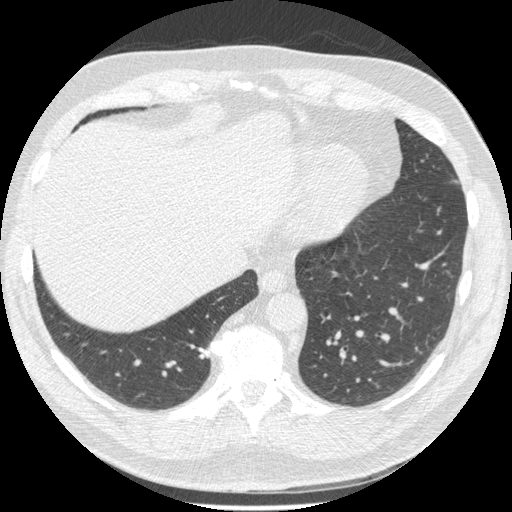
Slice 168/557 of a chest CT, counting up from the lowest; image width 360 mm, slice thickness 1.25 mm. Pulmonary nodule at left=198, top=347, right=211, bottom=359 (box = the union of the readers' outlines on this slice), outlined by all four readers, three of them on this slice; longest diameter on this slice 7.7 mm on average over the three outlines (6.5–9.9 mm). Ratings, by the readers' most common answer with dissent counted, for the whole nodule: texture 5/5 (solid), all four readers agreeing; margin 5/5 (circumscribed) by three of four readers; the rest gave 2/5 (one); sphericity split among the readers: 4/5 (two), 5/5 (round) (two); calcification solid calcification by two of four readers, absent (one), central calcification (one); internal structure soft tissue, all four readers agreeing; subtlety 5/5 by two of four readers; the rest gave 3/5 (one), 4/5 (one); malignancy likelihood 1/5 by three of four readers; the rest gave 4/5 (one). Scale key (1–5): texture non-solid→solid, margin indistinct→circumscribed, sphericity linear→round, subtlety extremely subtle→obvious, malignancy likelihood highly unlikely→highly suspicious of cancer. Box edges are in pixels from the top-left corner of the image.
Acquired at 120 kVp and reconstructed with the STANDARD kernel.